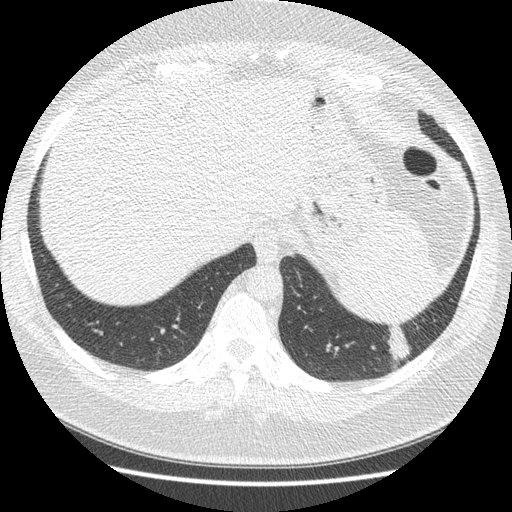
Axial chest CT slice 55 of 421 (counted from the lowest slice); 1.25 mm thick, image width 360 mm. Pulmonary nodule outlined four times (the source holds four more outlines, not used); box left=387, top=324, right=410, bottom=362 (the union of the readers' outlines on this slice); median longest diameter on this slice 25.0 mm (readers' outlines 23.4–26.2 mm). Median ratings and the readers' spread, for the whole nodule: median texture 5/5 (solid) (readers ranged 4/5 to 5/5 (solid)); margin 4/5 at the median of four readers, spread 3/5 to 4/5; median sphericity 2.5/5 (readers ranged 2/5 to 4/5); calcification absent, all four readers agreeing; internal structure soft tissue from all four readers; median subtlety 5/5 (readers ranged 4–5); malignancy likelihood 3.5/5 at the median of four readers, spread 2–5. Scale key (1–5): texture non-solid→solid, margin indistinct→circumscribed, sphericity linear→round, subtlety extremely subtle→obvious, malignancy likelihood highly unlikely→highly suspicious of cancer. Box edges are in pixels from the top-left corner of the image.
Acquired at 120 kVp and reconstructed with the STANDARD kernel.